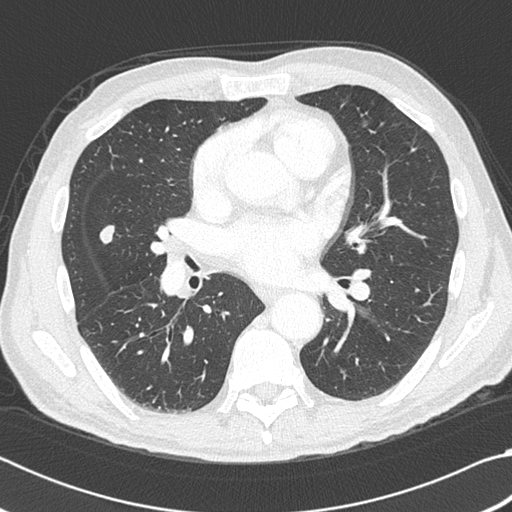
Axial chest CT slice 211 of 383 (counted from the lowest slice); 1.00 mm thick, image width 340 mm. Two pulmonary nodules on this slice, listed from the image's left to its right. (1) Pulmonary nodule, outlined by all four readers. Box on this slice left=99, top=224, right=115, bottom=245, the union of the readers' outlines on this slice; the four outlines give a longest diameter on this slice between 14.0 and 14.9 mm. Ratings across the readers, for the whole nodule: texture 5/5 (solid), all four readers agreeing; margin from 4/5 to 5/5 (circumscribed) across the four readers; sphericity from 3/5 (ovoid) to 5/5 (round) across the four readers; calcification: absent (three), solid calcification (one); internal structure soft tissue, all four readers agreeing; subtlety from 4/5 to 5/5 across the four readers; malignancy likelihood from 1/5 to 5/5 across the four readers. (2) Pulmonary nodule, outlined by all four readers, one of them on this slice. Box on this slice left=362, top=121, right=367, bottom=127, the one reader's outline on this slice; longest diameter on this slice 4.7 mm. The readers' prevailing ratings and who disagreed, for the whole nodule: texture 5/5 (solid) from all four readers; most readers (three of four) put margin at 5/5 (circumscribed), others 4/5 (one); sphericity 5/5 (round) by two of four readers; the rest gave 3/5 (ovoid) (one), 4/5 (one); calcification absent, all four readers agreeing; internal structure soft tissue from all four readers; most readers (three of four) put subtlety at 5/5, others 4/5 (one); malignancy likelihood 2/5 by two of four readers; the rest gave 3/5 (one), 5/5 (one). Scale key (1–5): texture non-solid→solid, margin indistinct→circumscribed, sphericity linear→round, subtlety extremely subtle→obvious, malignancy likelihood highly unlikely→highly suspicious of cancer. Box edges are in pixels from the top-left corner of the image.
Tube voltage 120 kVp; convolution kernel B45f.